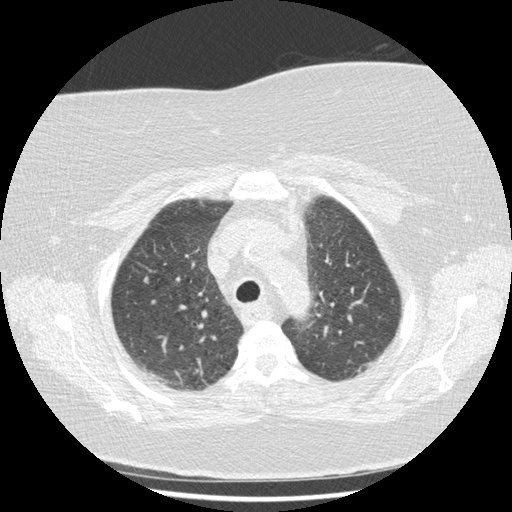
Chest CT, axial plane, 120 kVp, kernel STANDARD. Slice 344/417 from the bottom of the scan; thickness 1.25 mm; image width 360 mm.
Pulmonary nodule, outlined by three of the four readers. Box on this slice left=143, top=275, right=149, bottom=284, the union of the readers' outlines on this slice; longest diameter on this slice 5.7–6.7 mm across the three outlines. Ratings across the readers, for the whole nodule: texture from 4/5 to 5/5 (solid) across the three readers; margin from 2/5 to 4/5 across the three readers; sphericity from 2/5 to 4/5 across the three readers; calcification absent from all three readers; internal structure soft tissue from all three readers; subtlety from 3/5 to 5/5 across the three readers; malignancy likelihood rated between 2 and 3 out of 5 by the three readers. Scale key (1–5): texture non-solid→solid, margin indistinct→circumscribed, sphericity linear→round, subtlety extremely subtle→obvious, malignancy likelihood highly unlikely→highly suspicious of cancer. Box edges are in pixels from the top-left corner of the image.